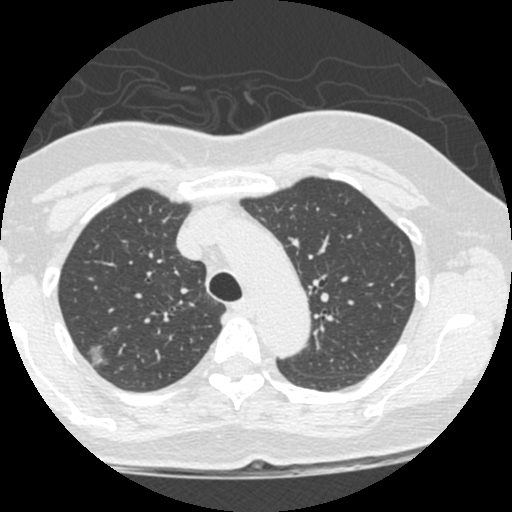
Axial chest CT slice 386 of 490 (counted from the lowest slice); tube voltage 120 kVp, convolution kernel STANDARD; slices 1.25 mm thick, image width 280 mm.
Pulmonary nodule outlined by three of the four readers; box left=87, top=344, right=111, bottom=368 (the union of the readers' outlines on this slice); longest diameter on this slice 13.7 mm on average over the three outlines (11.8–16.2 mm). Ratings, by the readers' most common answer with dissent counted, for the whole nodule: texture 1/5 (non-solid) by two of three readers; the rest gave 5/5 (solid) (one); most readers (two of three) put margin at 2/5, others 4/5 (one); sphericity split among the readers: 3/5 (ovoid) (one), 4/5 (one), 5/5 (round) (one); calcification absent, all three readers agreeing; internal structure soft tissue from all three readers; subtlety 5/5 by two of three readers; the rest gave 1/5 (one); malignancy likelihood split among the readers: 2/5 (one), 3/5 (one), 5/5 (one). Scale key (1–5): texture non-solid→solid, margin indistinct→circumscribed, sphericity linear→round, subtlety extremely subtle→obvious, malignancy likelihood highly unlikely→highly suspicious of cancer. Box edges are in pixels from the top-left corner of the image.